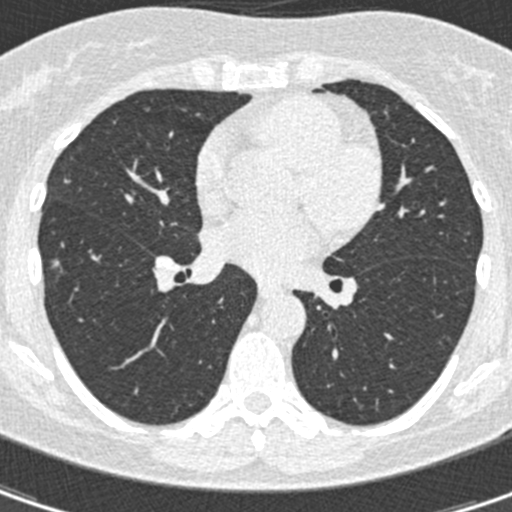
Axial chest CT slice 227 of 441 (counted from the lowest slice); 0.75 mm thick, image width 266 mm. Pulmonary nodule outlined by three of the four readers, two of them on this slice; box left=52, top=259, right=60, bottom=268 (the union of the readers' outlines on this slice); longest diameter on this slice 4.7 mm on average over the two outlines (4.0–5.3 mm). The readers' prevailing ratings and who disagreed, for the whole nodule: texture 5/5 (solid) by two of three readers; the rest gave 4/5 (one); margin 4/5 by two of three readers; the rest gave 5/5 (circumscribed) (one); sphericity 4/5 by two of three readers; the rest gave 5/5 (round) (one); calcification absent by two of three readers, solid calcification (one); internal structure soft tissue, all three readers agreeing; most readers (two of three) put subtlety at 4/5, others 5/5 (one); most readers (two of three) put malignancy likelihood at 1/5, others 3/5 (one). Scale key (1–5): texture non-solid→solid, margin indistinct→circumscribed, sphericity linear→round, subtlety extremely subtle→obvious, malignancy likelihood highly unlikely→highly suspicious of cancer. Box edges are in pixels from the top-left corner of the image.
Tube voltage 120 kVp; convolution kernel B30f.